One axial slice (112 of 192, counting up from the lowest) of a chest CT acquired at 120 kVp with the B30f kernel; the image is 340 mm wide and the slice is 2.00 mm thick.
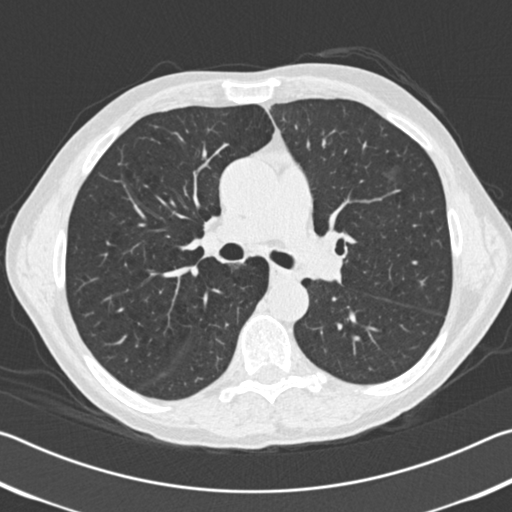
Pulmonary nodule, outlined by one of the four readers. Box on this slice left=383, top=166, right=402, bottom=183, that reader's outline on this slice; longest diameter on this slice 12.9 mm. Ratings by that reader, for the whole nodule: texture 1/5 (non-solid); margin 2/5; sphericity 5/5 (round); calcification absent; internal structure soft tissue; subtlety 4/5; malignancy likelihood 3/5. Scale key (1–5): texture non-solid→solid, margin indistinct→circumscribed, sphericity linear→round, subtlety extremely subtle→obvious, malignancy likelihood highly unlikely→highly suspicious of cancer. Box edges are in pixels from the top-left corner of the image.